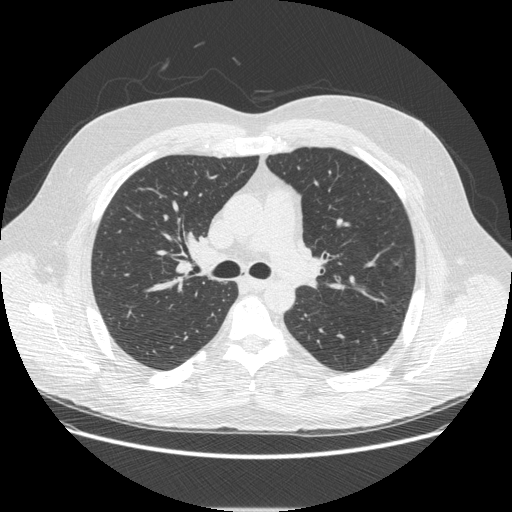
Axial chest CT slice 306 of 497 (counted from the lowest slice); 1.25 mm thick, image width 390 mm. Pulmonary nodule at left=391, top=253, right=405, bottom=268 (box = the one reader's outline on this slice), outlined by all four readers, one of them on this slice; longest diameter on this slice 11.7 mm. Ratings, by the readers' most common answer with dissent counted, for the whole nodule: most readers (three of four) put texture at 1/5 (non-solid), others 3/5 (part-solid) (one); margin 3/5 by two of four readers; the rest gave 2/5 (one), 4/5 (one); sphericity 5/5 (round) by two of four readers; the rest gave 3/5 (ovoid) (one), 4/5 (one); calcification absent, all four readers agreeing; internal structure split among the readers: air (two), soft tissue (two); subtlety 4/5 by two of four readers; the rest gave 1/5 (one), 5/5 (one); malignancy likelihood split among the readers: 1/5 (one), 2/5 (one), 4/5 (one), 5/5 (one). Scale key (1–5): texture non-solid→solid, margin indistinct→circumscribed, sphericity linear→round, subtlety extremely subtle→obvious, malignancy likelihood highly unlikely→highly suspicious of cancer. Box edges are in pixels from the top-left corner of the image.
Acquired at 120 kVp and reconstructed with the STANDARD kernel.